Axial slice 62 of 127 of a chest CT (slice 1 is the lowest), reconstructed with the BONE kernel at 140 kVp; 2.50 mm slice thickness and 340 mm image width.
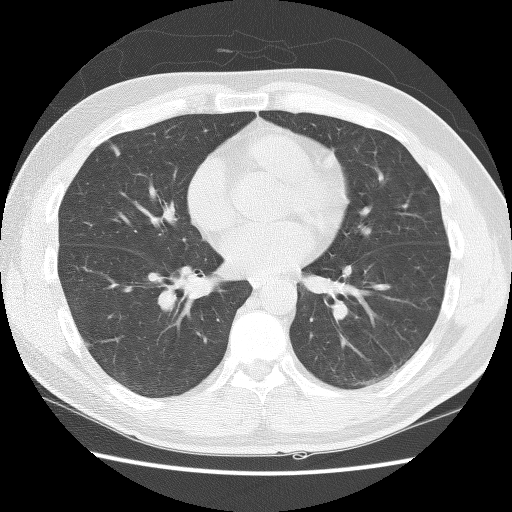
Pulmonary nodule, outlined by one of the four readers. Box on this slice left=85, top=343, right=90, bottom=347, that reader's outline on this slice; longest diameter on this slice 4.3 mm. Ratings by that reader, for the whole nodule: texture 1/5 (non-solid); margin 2/5; sphericity 4/5; calcification absent; internal structure soft tissue; subtlety 2/5; malignancy likelihood 2/5. Scale key (1–5): texture non-solid→solid, margin indistinct→circumscribed, sphericity linear→round, subtlety extremely subtle→obvious, malignancy likelihood highly unlikely→highly suspicious of cancer. Box edges are in pixels from the top-left corner of the image.